One axial slice (82 of 117, counting up from the lowest) of a chest CT acquired at 120 kVp with the STANDARD kernel; the image is 400 mm wide and the slice is 2.50 mm thick.
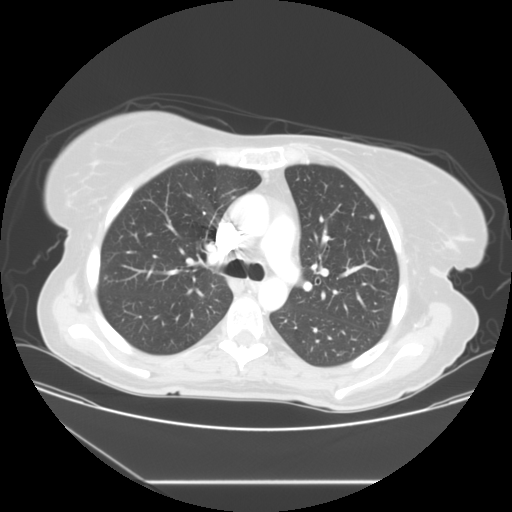
Pulmonary nodule at left=369, top=214, right=375, bottom=220 (box = the union of the readers' outlines on this slice), outlined by two of the four readers; longest diameter on this slice 5.4 mm on average over the two outlines (5.2–5.6 mm). Ratings, by the readers' most common answer with dissent counted, for the whole nodule: texture 5/5 (solid), both readers agreeing; margin 5/5 (circumscribed), both readers agreeing; sphericity 5/5 (round), both readers agreeing; calcification absent, both readers agreeing; internal structure soft tissue, both readers agreeing; subtlety 3/5 from both readers; malignancy likelihood split among the readers: 2/5 (one), 3/5 (one). Scale key (1–5): texture non-solid→solid, margin indistinct→circumscribed, sphericity linear→round, subtlety extremely subtle→obvious, malignancy likelihood highly unlikely→highly suspicious of cancer. Box edges are in pixels from the top-left corner of the image.